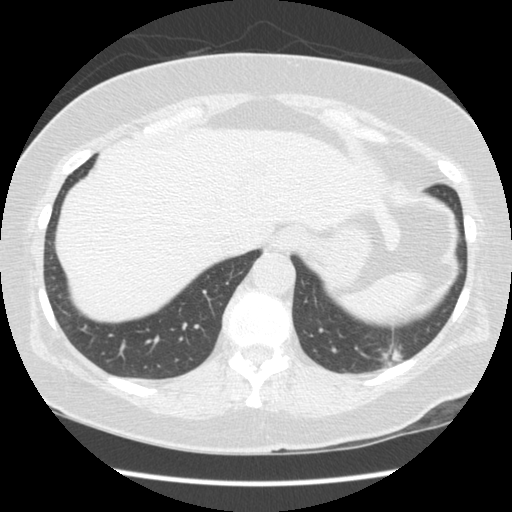
One axial slice (33 of 154, counting up from the lowest) of a chest CT acquired at 120 kVp with the STANDARD kernel; the image is 330 mm wide and the slice is 2.50 mm thick.
Pulmonary nodule, outlined by one of the four readers. Box on this slice left=381, top=347, right=402, bottom=367, that reader's outline on this slice; longest diameter on this slice 16.9 mm. That reader's ratings, for the whole nodule: texture 3/5 (part-solid); margin 3/5; sphericity 4/5; calcification absent; internal structure soft tissue; subtlety 4/5; malignancy likelihood 1/5. Scale key (1–5): texture non-solid→solid, margin indistinct→circumscribed, sphericity linear→round, subtlety extremely subtle→obvious, malignancy likelihood highly unlikely→highly suspicious of cancer. Box edges are in pixels from the top-left corner of the image.